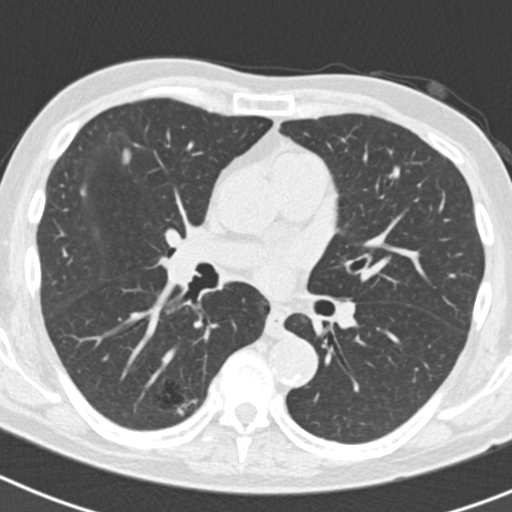
Axial slice 105 of 186 of a chest CT (slice 1 is the lowest), reconstructed with the B30f kernel at 120 kVp; 2.00 mm slice thickness and 300 mm image width.
Pulmonary nodule at left=122, top=148, right=132, bottom=166 (box = the union of the readers' outlines on this slice), outlined by three of the four readers; median longest diameter on this slice 10.2 mm (readers' outlines 9.5–11.1 mm). Ratings, median across the readers with their spread, for the whole nodule: median texture 5/5 (solid) (readers ranged 3/5 (part-solid) to 5/5 (solid)); margin 4/5 at the median of three readers, spread 2/5 to 5/5 (circumscribed); median sphericity 3/5 (ovoid) (readers ranged 3/5 (ovoid) to 4/5); calcification absent from all three readers; internal structure soft tissue from all three readers; subtlety 4/5 from all three readers; malignancy likelihood 2/5 at the median of three readers, spread 2–3. Scale key (1–5): texture non-solid→solid, margin indistinct→circumscribed, sphericity linear→round, subtlety extremely subtle→obvious, malignancy likelihood highly unlikely→highly suspicious of cancer. Box edges are in pixels from the top-left corner of the image.